One axial slice (290 of 417, counting up from the lowest) of a chest CT acquired at 120 kVp with the STANDARD kernel; the image is 360 mm wide and the slice is 1.25 mm thick.
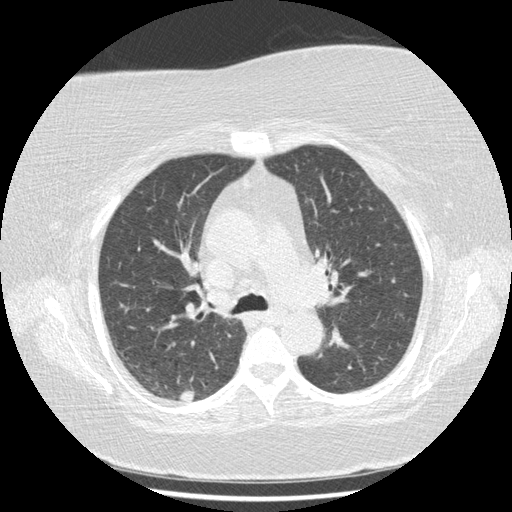
Pulmonary nodule, outlined by all four readers. Box on this slice left=178, top=390, right=195, bottom=402, the union of the readers' outlines on this slice; longest diameter on this slice 9.8–13.5 mm across the four outlines. Ratings across the readers, for the whole nodule: texture 5/5 (solid), all four readers agreeing; margin from 4/5 to 5/5 (circumscribed) across the four readers; sphericity from 3/5 (ovoid) to 5/5 (round) across the four readers; calcification absent from all four readers; internal structure soft tissue from all four readers; subtlety rated between 3 and 5 out of 5 by the four readers; malignancy likelihood rated between 2 and 4 out of 5 by the four readers. Scale key (1–5): texture non-solid→solid, margin indistinct→circumscribed, sphericity linear→round, subtlety extremely subtle→obvious, malignancy likelihood highly unlikely→highly suspicious of cancer. Box edges are in pixels from the top-left corner of the image.